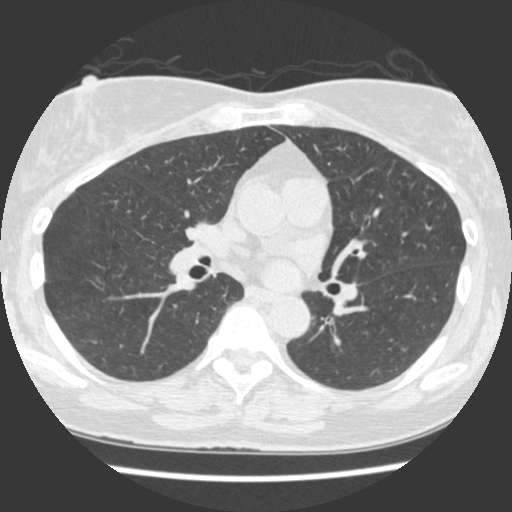
Slice 203/429 of a chest CT, counting up from the lowest; image width 300 mm, slice thickness 1.25 mm. Pulmonary nodule, outlined by all four readers, one of them on this slice. Box on this slice left=94, top=276, right=101, bottom=285, the one reader's outline on this slice; longest diameter on this slice 6.0 mm. Median ratings and the readers' spread, for the whole nodule: median texture 4.5/5 (readers ranged 4/5 to 5/5 (solid)); margin 3/5 at the median of four readers, spread 3/5 to 5/5 (circumscribed); sphericity 3.5/5 at the median of four readers, spread 2/5 to 4/5; calcification absent, all four readers agreeing; internal structure soft tissue, all four readers agreeing; median subtlety 3.5/5 (readers ranged 3–5); malignancy likelihood 2.5/5 at the median of four readers, spread 2–4. Scale key (1–5): texture non-solid→solid, margin indistinct→circumscribed, sphericity linear→round, subtlety extremely subtle→obvious, malignancy likelihood highly unlikely→highly suspicious of cancer. Box edges are in pixels from the top-left corner of the image.
Tube voltage 120 kVp; convolution kernel STANDARD.